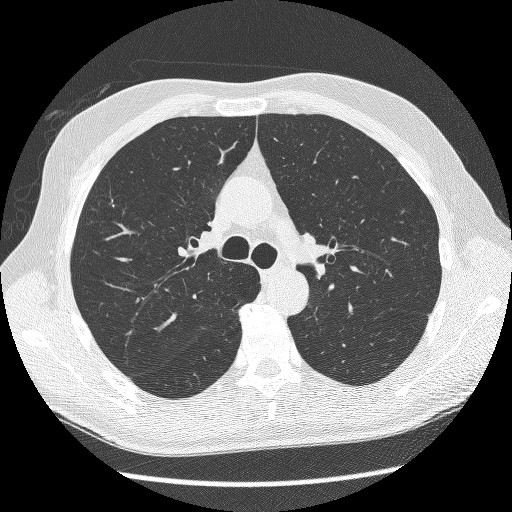
Axial slice 176 of 261 of a chest CT (slice 1 is the lowest), reconstructed with the BONE kernel at 120 kVp; 1.25 mm slice thickness and 353 mm image width.
No nodule of 3 mm or larger was outlined by any of the four readers on this slice.